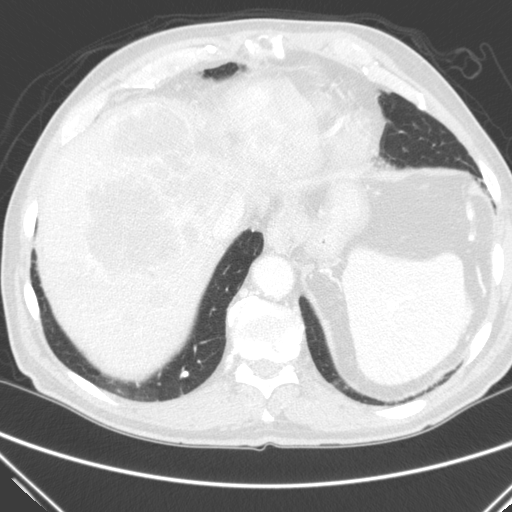
Axial slice 47 of 290 of a chest CT (slice 1 is the lowest), reconstructed with the C kernel at 120 kVp; 2.00 mm slice thickness and 349 mm image width.
Pulmonary nodule outlined by three of the four readers; box left=179, top=371, right=189, bottom=378 (the union of the readers' outlines on this slice); the three outlines give a longest diameter on this slice between 5.3 and 6.7 mm. Ratings across the readers, for the whole nodule: texture 5/5 (solid), all three readers agreeing; margin 5/5 (circumscribed) from all three readers; sphericity from 4/5 to 5/5 (round) across the three readers; calcification: absent (two), solid calcification (one); internal structure soft tissue, all three readers agreeing; subtlety 5/5, all three readers agreeing; malignancy likelihood 1–3/5 (the readers disagree). Scale key (1–5): texture non-solid→solid, margin indistinct→circumscribed, sphericity linear→round, subtlety extremely subtle→obvious, malignancy likelihood highly unlikely→highly suspicious of cancer. Box edges are in pixels from the top-left corner of the image.